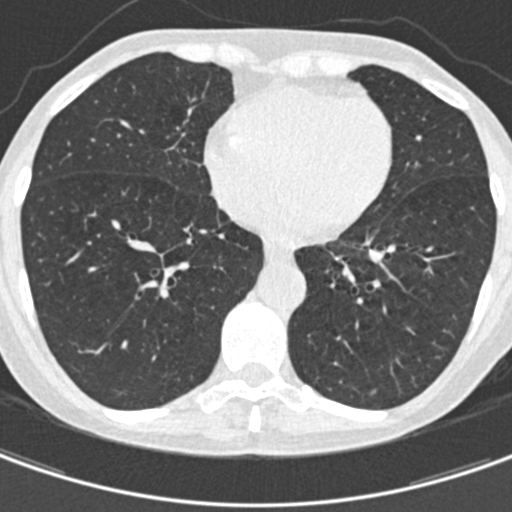
This is axial slice 174 of 429 (slice 1 is the lowest) of a chest CT; the image is 275 mm wide and the slice is 0.75 mm thick. Pulmonary nodule outlined by two of the four readers, one of them on this slice; box left=371, top=390, right=375, bottom=394 (the one reader's outline on this slice); longest diameter on this slice 3.0 mm. The readers' ratings, as ranges where they differ, for the whole nodule: texture from 3/5 (part-solid) to 5/5 (solid) across the two readers; margin from 3/5 to 5/5 (circumscribed) across the two readers; sphericity from 4/5 to 5/5 (round) across the two readers; calcification absent, both readers agreeing; internal structure soft tissue, both readers agreeing; subtlety rated between 3 and 4 out of 5 by the two readers; malignancy likelihood 2–3/5 (the readers disagree). Scale key (1–5): texture non-solid→solid, margin indistinct→circumscribed, sphericity linear→round, subtlety extremely subtle→obvious, malignancy likelihood highly unlikely→highly suspicious of cancer. Box edges are in pixels from the top-left corner of the image.
Tube voltage 120 kVp; convolution kernel B30f.